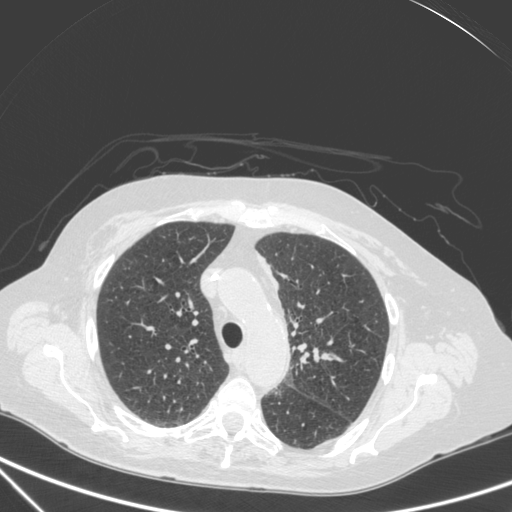
This is axial slice 237 of 350 (slice 1 is the lowest) of a chest CT; the image is 371 mm wide and the slice is 1.50 mm thick. Pulmonary nodule at left=322, top=353, right=333, bottom=360 (box = the union of the readers' outlines on this slice), outlined by all four readers; longest diameter on this slice 5.7–8.8 mm across the four outlines. The readers' ratings, as ranges where they differ, for the whole nodule: texture 5/5 (solid) from all four readers; margin 4/5, all four readers agreeing; sphericity from 3/5 (ovoid) to 4/5 across the four readers; calcification absent, all four readers agreeing; internal structure soft tissue, all four readers agreeing; subtlety from 4/5 to 5/5 across the four readers; malignancy likelihood 2–5/5 (the readers disagree). Scale key (1–5): texture non-solid→solid, margin indistinct→circumscribed, sphericity linear→round, subtlety extremely subtle→obvious, malignancy likelihood highly unlikely→highly suspicious of cancer. Box edges are in pixels from the top-left corner of the image.
Acquired at 120 kVp and reconstructed with the C kernel.